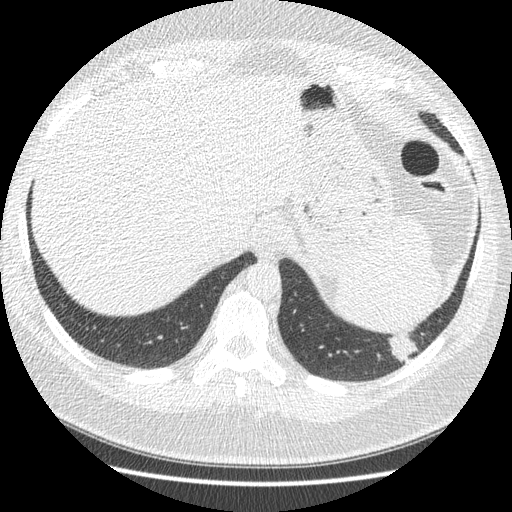
This is axial slice 46 of 421 (slice 1 is the lowest) of a chest CT; the image is 360 mm wide and the slice is 1.25 mm thick. Pulmonary nodule at left=387, top=331, right=419, bottom=364 (box = the union of the readers' outlines on this slice), outlined four times (the source holds four more outlines, not used); median longest diameter on this slice 22.9 mm (readers' outlines 21.5–24.0 mm). Ratings, median across the readers with their spread, for the whole nodule: median texture 5/5 (solid) (readers ranged 4/5 to 5/5 (solid)); margin 4/5 at the median of four readers, spread 3/5 to 4/5; median sphericity 2.5/5 (readers ranged 2/5 to 4/5); calcification absent, all four readers agreeing; internal structure soft tissue, all four readers agreeing; subtlety 5/5 at the median of four readers, spread 4–5; malignancy likelihood 3.5/5 at the median of four readers, spread 2–5. Scale key (1–5): texture non-solid→solid, margin indistinct→circumscribed, sphericity linear→round, subtlety extremely subtle→obvious, malignancy likelihood highly unlikely→highly suspicious of cancer. Box edges are in pixels from the top-left corner of the image.
Scan settings: 120 kVp, STANDARD reconstruction kernel.